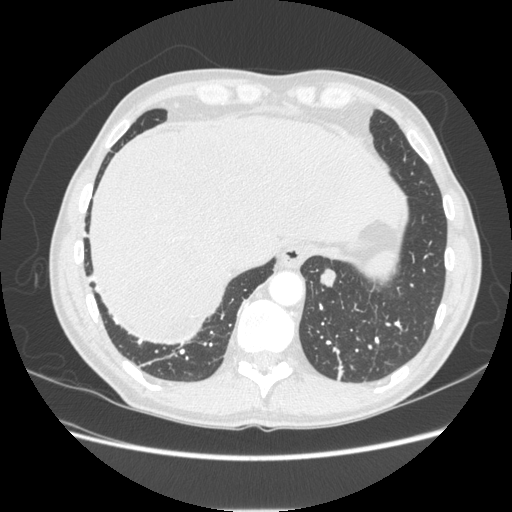
Axial chest CT slice 54 of 253 (counted from the lowest slice); 1.25 mm thick, image width 380 mm. Two pulmonary nodules are outlined on this slice; from the image's left to its right: (1) Pulmonary nodule, outlined by all four readers. Box on this slice left=319, top=268, right=337, bottom=288, the union of the readers' outlines on this slice; longest diameter on this slice 15.0 mm on average over the four outlines (14.1–16.0 mm). Ratings, by the readers' most common answer with dissent counted, for the whole nodule: texture 5/5 (solid), all four readers agreeing; margin 5/5 (circumscribed), all four readers agreeing; sphericity 5/5 (round) by two of four readers; the rest gave 3/5 (ovoid) (one), 4/5 (one); calcification absent, all four readers agreeing; internal structure soft tissue, all four readers agreeing; subtlety 5/5, all four readers agreeing; malignancy likelihood 3/5 by two of four readers; the rest gave 4/5 (one), 5/5 (one). (2) Pulmonary nodule outlined by all four readers; box left=354, top=336, right=361, bottom=341 (the union of the readers' outlines on this slice); longest diameter on this slice 3.7–5.2 mm across the four outlines. The readers' ratings, as ranges where they differ, for the whole nodule: texture 5/5 (solid) from all four readers; margin 5/5 (circumscribed) from all four readers; sphericity from 4/5 to 5/5 (round) across the four readers; calcification absent, all four readers agreeing; internal structure soft tissue from all four readers; subtlety 2–4/5 (the readers disagree); malignancy likelihood 2–4/5 (the readers disagree). Scale key (1–5): texture non-solid→solid, margin indistinct→circumscribed, sphericity linear→round, subtlety extremely subtle→obvious, malignancy likelihood highly unlikely→highly suspicious of cancer. Box edges are in pixels from the top-left corner of the image.
Tube voltage 120 kVp; convolution kernel STANDARD.